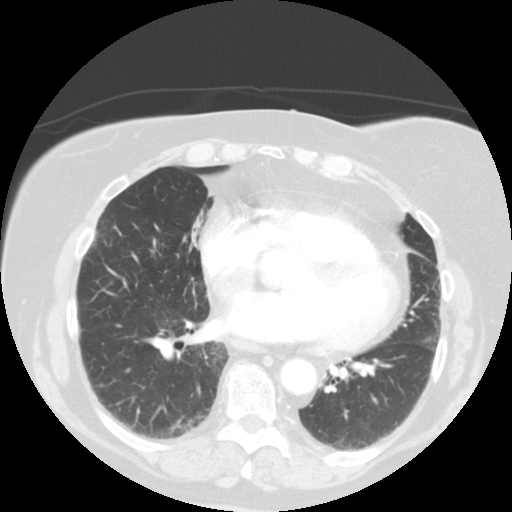
Axial chest CT slice 45 of 121 (counted from the lowest slice); 2.50 mm thick, image width 340 mm. Two pulmonary nodules are outlined on this slice; from the image's left to its right: (1) Pulmonary nodule at left=98, top=382, right=104, bottom=387 (box = the one reader's outline on this slice), outlined by all four readers, one of them on this slice; longest diameter on this slice 4.5 mm. Median ratings and the readers' spread, for the whole nodule: texture 4.5/5 at the median of four readers, spread 2/5 to 5/5 (solid); median margin 4.5/5 (readers ranged 3/5 to 5/5 (circumscribed)); median sphericity 3/5 (ovoid) (readers ranged 3/5 (ovoid) to 5/5 (round)); calcification absent from all four readers; internal structure soft tissue from all four readers; subtlety 3.5/5 at the median of four readers, spread 2–4; malignancy likelihood 3/5 at the median of four readers, spread 2–3. (2) Pulmonary nodule at left=125, top=368, right=131, bottom=373 (box = that reader's outline on this slice), outlined by one of the four readers; longest diameter on this slice 5.2 mm. Ratings by that reader, for the whole nodule: texture 4/5; margin 4/5; sphericity 2/5; calcification absent; internal structure soft tissue; subtlety 1/5; malignancy likelihood 3/5. Scale key (1–5): texture non-solid→solid, margin indistinct→circumscribed, sphericity linear→round, subtlety extremely subtle→obvious, malignancy likelihood highly unlikely→highly suspicious of cancer. Box edges are in pixels from the top-left corner of the image.
Scan settings: 120 kVp, STANDARD reconstruction kernel.